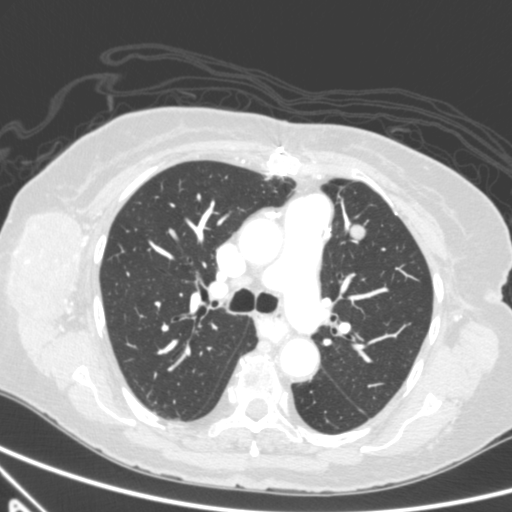
Slice 372/590 of a chest CT, counting up from the lowest; image width 321 mm, slice thickness 0.90 mm. Pulmonary nodule outlined by all four readers; box left=349, top=224, right=366, bottom=241 (the union of the readers' outlines on this slice); longest diameter on this slice 11.2 mm on average over the four outlines (10.7–11.8 mm). The readers' prevailing ratings and who disagreed, for the whole nodule: texture 5/5 (solid), all four readers agreeing; margin 4/5 by two of four readers; the rest gave 3/5 (one), 5/5 (circumscribed) (one); sphericity split among the readers: 3/5 (ovoid) (two), 4/5 (two); calcification absent, all four readers agreeing; internal structure soft tissue from all four readers; most readers (three of four) put subtlety at 5/5, others 4/5 (one); malignancy likelihood split among the readers: 3/5 (two), 5/5 (two). Scale key (1–5): texture non-solid→solid, margin indistinct→circumscribed, sphericity linear→round, subtlety extremely subtle→obvious, malignancy likelihood highly unlikely→highly suspicious of cancer. Box edges are in pixels from the top-left corner of the image.
Acquired at 120 kVp and reconstructed with the B kernel.